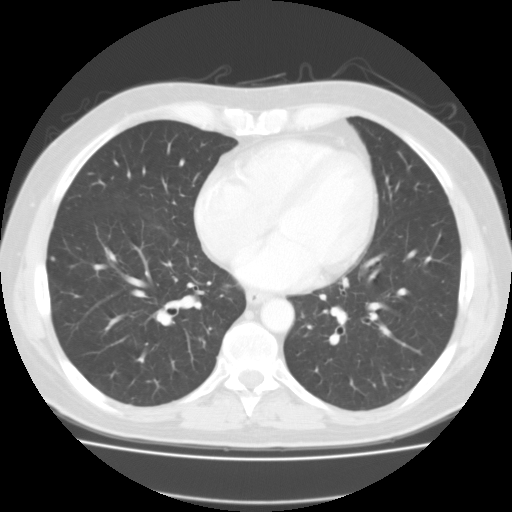
One axial slice (62 of 127, counting up from the lowest) of a chest CT acquired at 135 kVp with the FC01 kernel; the image is 384 mm wide and the slice is 3.00 mm thick.
Pulmonary nodule, outlined by one of the four readers. Box on this slice left=51, top=257, right=56, bottom=262, that reader's outline on this slice; longest diameter on this slice 5.3 mm. That reader's ratings, for the whole nodule: texture 2/5; margin 2/5; sphericity 3/5 (ovoid); calcification absent; internal structure soft tissue; subtlety 1/5; malignancy likelihood 3/5. Scale key (1–5): texture non-solid→solid, margin indistinct→circumscribed, sphericity linear→round, subtlety extremely subtle→obvious, malignancy likelihood highly unlikely→highly suspicious of cancer. Box edges are in pixels from the top-left corner of the image.